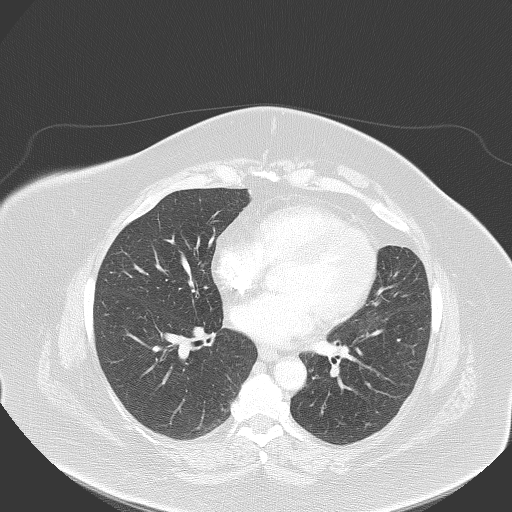
Chest CT, axial plane, 120 kVp, kernel B70f. Slice 171/320 from the bottom of the scan; thickness 2.00 mm; image width 393 mm.
None of the four readers outlined a nodule of 3 mm or more on this slice.